Axial slice 66 of 147 of a chest CT (slice 1 is the lowest), reconstructed with the STANDARD kernel at 120 kVp; 2.50 mm slice thickness and 360 mm image width.
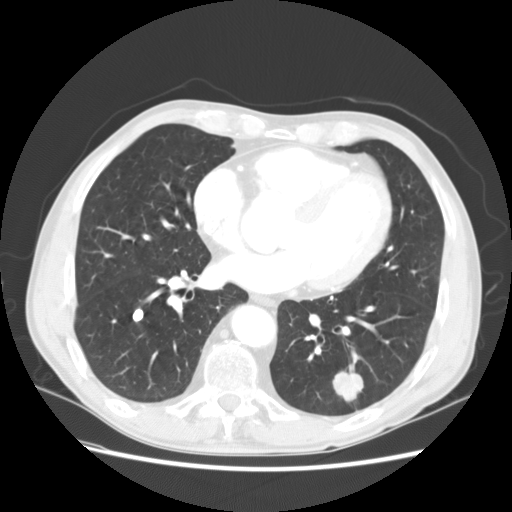
Two pulmonary nodules on this slice, listed from the image's left to its right. (1) Pulmonary nodule at left=132, top=308, right=144, bottom=322 (box = the union of the readers' outlines on this slice), outlined by all four readers; longest diameter on this slice 9.8–10.7 mm across the four outlines. Ratings across the readers, for the whole nodule: texture 5/5 (solid), all four readers agreeing; margin 5/5 (circumscribed), all four readers agreeing; sphericity from 4/5 to 5/5 (round) across the four readers; calcification: solid calcification (three), absent (one); internal structure soft tissue from all four readers; subtlety 3–5/5 (the readers disagree); malignancy likelihood from 1/5 to 3/5 across the four readers. (2) Pulmonary nodule, outlined by all four readers. Box on this slice left=332, top=371, right=364, bottom=403, the union of the readers' outlines on this slice; longest diameter on this slice 23.1 mm on average over the four outlines (22.5–24.4 mm). The readers' prevailing ratings and who disagreed, for the whole nodule: most readers (three of four) put texture at 5/5 (solid), others 3/5 (part-solid) (one); margin 4/5 by two of four readers; the rest gave 2/5 (one), 5/5 (circumscribed) (one); sphericity 5/5 (round) by two of four readers; the rest gave 3/5 (ovoid) (one), 4/5 (one); calcification absent, all four readers agreeing; internal structure soft tissue, all four readers agreeing; subtlety 5/5, all four readers agreeing; malignancy likelihood split among the readers: 3/5 (two), 5/5 (two). Scale key (1–5): texture non-solid→solid, margin indistinct→circumscribed, sphericity linear→round, subtlety extremely subtle→obvious, malignancy likelihood highly unlikely→highly suspicious of cancer. Box edges are in pixels from the top-left corner of the image.